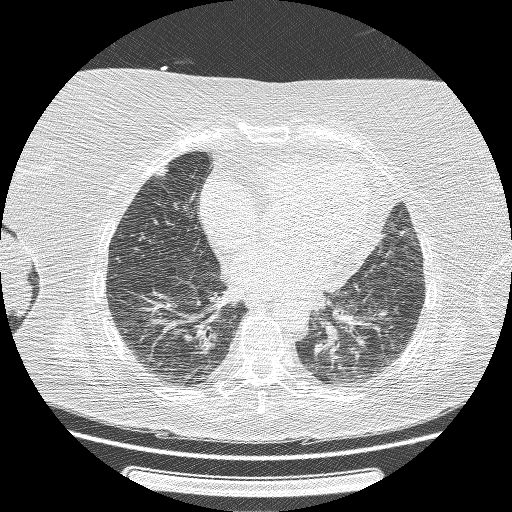
Chest CT, axial plane, 120 kVp, kernel BONE. Slice 56/162 from the bottom of the scan; thickness 1.25 mm; image width 360 mm.
Pulmonary nodule outlined by all four readers; box left=154, top=166, right=169, bottom=178 (the union of the readers' outlines on this slice); median longest diameter on this slice 9.7 mm (readers' outlines 7.5–11.6 mm). Ratings, median across the readers with their spread, for the whole nodule: texture 5/5 (solid) from all four readers; margin 4/5 from all four readers; sphericity 4/5 at the median of four readers, spread 3/5 (ovoid) to 4/5; calcification: absent (three), solid calcification (one); internal structure soft tissue from all four readers; subtlety 4.5/5 at the median of four readers, spread 4–5; median malignancy likelihood 3/5 (readers ranged 1–3). Scale key (1–5): texture non-solid→solid, margin indistinct→circumscribed, sphericity linear→round, subtlety extremely subtle→obvious, malignancy likelihood highly unlikely→highly suspicious of cancer. Box edges are in pixels from the top-left corner of the image.